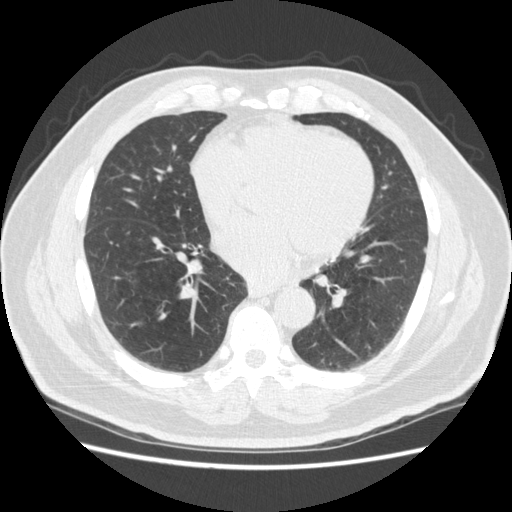
One axial slice (193 of 465, counting up from the lowest) of a chest CT acquired at 120 kVp with the STANDARD kernel; the image is 360 mm wide and the slice is 1.25 mm thick.
Pulmonary nodule outlined by one of the four readers; box left=423, top=247, right=426, bottom=253 (that reader's outline on this slice); longest diameter on this slice 4.7 mm. That reader's ratings, for the whole nodule: texture 5/5 (solid); margin 5/5 (circumscribed); sphericity 3/5 (ovoid); calcification absent; internal structure soft tissue; subtlety 4/5; malignancy likelihood 2/5. Scale key (1–5): texture non-solid→solid, margin indistinct→circumscribed, sphericity linear→round, subtlety extremely subtle→obvious, malignancy likelihood highly unlikely→highly suspicious of cancer. Box edges are in pixels from the top-left corner of the image.